Chest CT, axial plane, 120 kVp, kernel BONE. Slice 170/220 from the bottom of the scan; thickness 1.25 mm; image width 306 mm.
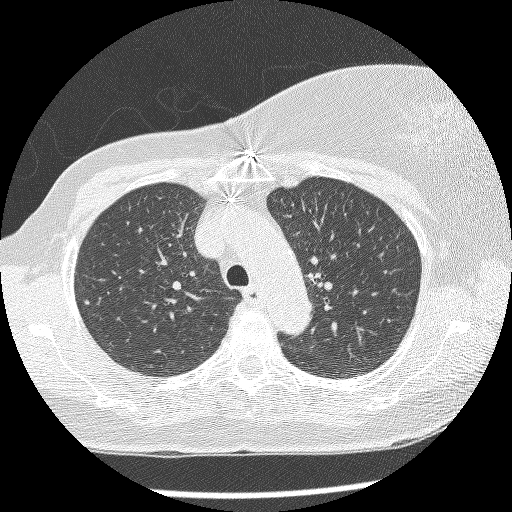
Pulmonary nodule, outlined by one of the four readers. Box on this slice left=83, top=299, right=89, bottom=304, that reader's outline on this slice; longest diameter on this slice 4.7 mm. Ratings by that reader, for the whole nodule: texture 5/5 (solid); margin 5/5 (circumscribed); sphericity 5/5 (round); calcification absent; internal structure soft tissue; subtlety 4/5; malignancy likelihood 1/5. Scale key (1–5): texture non-solid→solid, margin indistinct→circumscribed, sphericity linear→round, subtlety extremely subtle→obvious, malignancy likelihood highly unlikely→highly suspicious of cancer. Box edges are in pixels from the top-left corner of the image.